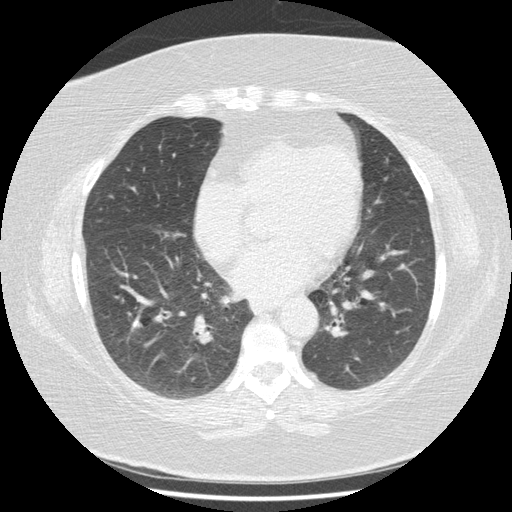
Axial chest CT slice 188 of 417 (counted from the lowest slice); 1.25 mm thick, image width 360 mm. Pulmonary nodule outlined by all four readers, three of them on this slice; box left=132, top=320, right=142, bottom=328 (the union of the readers' outlines on this slice); longest diameter on this slice 5.4–6.9 mm across the three outlines. Ratings across the readers, for the whole nodule: texture 5/5 (solid) from all four readers; margin 5/5 (circumscribed) from all four readers; sphericity from 3/5 (ovoid) to 4/5 across the four readers; calcification: solid calcification (three), absent (one); internal structure soft tissue, all four readers agreeing; subtlety 5/5 from all four readers; malignancy likelihood 1/5, all four readers agreeing. Scale key (1–5): texture non-solid→solid, margin indistinct→circumscribed, sphericity linear→round, subtlety extremely subtle→obvious, malignancy likelihood highly unlikely→highly suspicious of cancer. Box edges are in pixels from the top-left corner of the image.
Scan settings: 120 kVp, STANDARD reconstruction kernel.